Axial chest CT slice 216 of 436 (counted from the lowest slice); tube voltage 120 kVp, convolution kernel STANDARD; slices 1.25 mm thick, image width 360 mm.
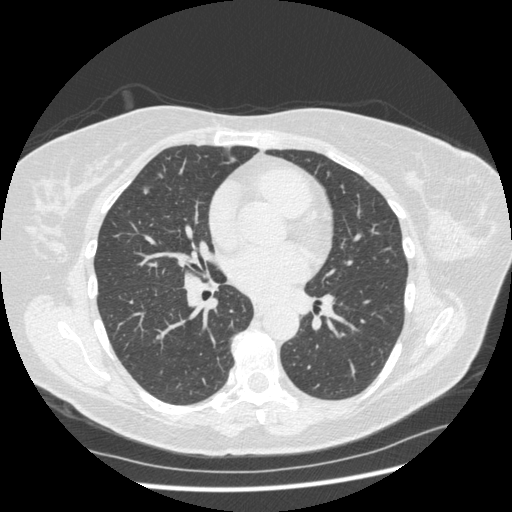
Pulmonary nodule outlined by two of the four readers; box left=143, top=186, right=149, bottom=194 (the union of the readers' outlines on this slice); longest diameter on this slice 4.7–6.3 mm across the two outlines. The readers' ratings, as ranges where they differ, for the whole nodule: texture 5/5 (solid) from both readers; margin from 3/5 to 4/5 across the two readers; sphericity from 3/5 (ovoid) to 4/5 across the two readers; calcification absent from both readers; internal structure soft tissue, both readers agreeing; subtlety 3–4/5 (the readers disagree); malignancy likelihood rated between 2 and 4 out of 5 by the two readers. Scale key (1–5): texture non-solid→solid, margin indistinct→circumscribed, sphericity linear→round, subtlety extremely subtle→obvious, malignancy likelihood highly unlikely→highly suspicious of cancer. Box edges are in pixels from the top-left corner of the image.